One axial slice (185 of 265, counting up from the lowest) of a chest CT acquired at 120 kVp with the STANDARD kernel; the image is 452 mm wide and the slice is 1.25 mm thick.
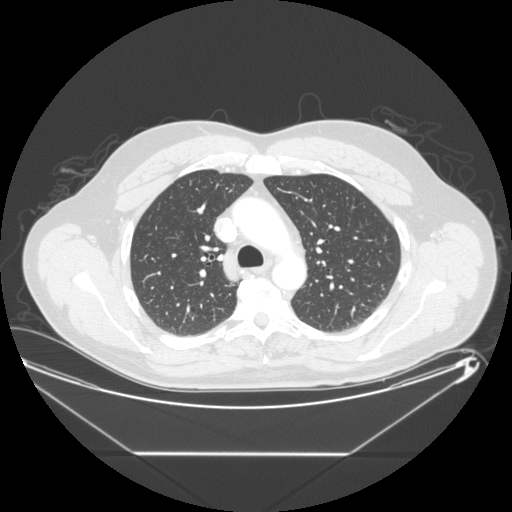
This slice carries no reader outline of a nodule 3 mm or larger.